One axial slice (450 of 477, counting up from the lowest) of a chest CT acquired at 120 kVp with the STANDARD kernel; the image is 320 mm wide and the slice is 1.25 mm thick.
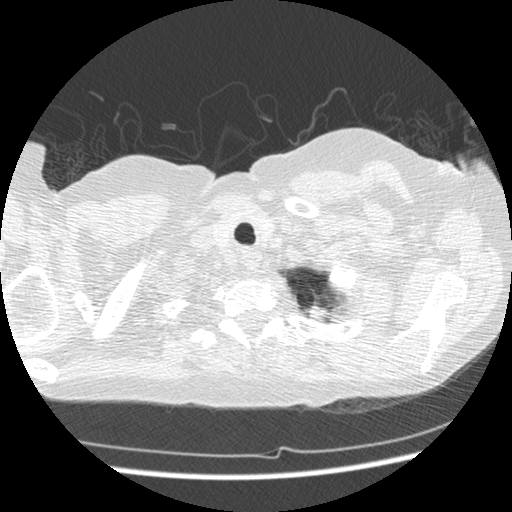
Pulmonary nodule at left=304, top=306, right=327, bottom=322 (box = that reader's outline on this slice), outlined by one of the four readers; longest diameter on this slice 14.7 mm. That reader's ratings, for the whole nodule: texture 5/5 (solid); margin 5/5 (circumscribed); sphericity 5/5 (round); calcification solid calcification; internal structure soft tissue; subtlety 5/5; malignancy likelihood 1/5. Scale key (1–5): texture non-solid→solid, margin indistinct→circumscribed, sphericity linear→round, subtlety extremely subtle→obvious, malignancy likelihood highly unlikely→highly suspicious of cancer. Box edges are in pixels from the top-left corner of the image.